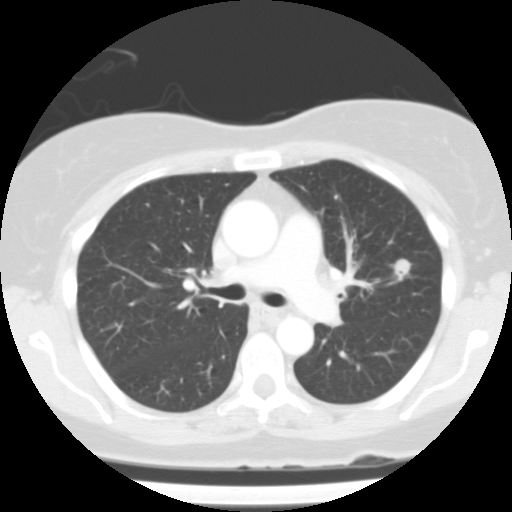
Axial chest CT slice 63 of 98 (counted from the lowest slice); 3.00 mm thick, image width 326 mm. Pulmonary nodule at left=393, top=259, right=411, bottom=281 (box = the union of the readers' outlines on this slice), outlined by all four readers; median longest diameter on this slice 13.6 mm (readers' outlines 11.8–14.9 mm). Ratings, median across the readers with their spread, for the whole nodule: median texture 5/5 (solid) (readers ranged 4/5 to 5/5 (solid)); median margin 4/5 (readers ranged 2/5 to 5/5 (circumscribed)); sphericity 5/5 (round) from all four readers; calcification absent, all four readers agreeing; internal structure soft tissue from all four readers; subtlety 5/5 at the median of four readers, spread 4–5; malignancy likelihood 3.5/5 at the median of four readers, spread 3–5. Scale key (1–5): texture non-solid→solid, margin indistinct→circumscribed, sphericity linear→round, subtlety extremely subtle→obvious, malignancy likelihood highly unlikely→highly suspicious of cancer. Box edges are in pixels from the top-left corner of the image.
Acquired at 135 kVp and reconstructed with the FC01 kernel.